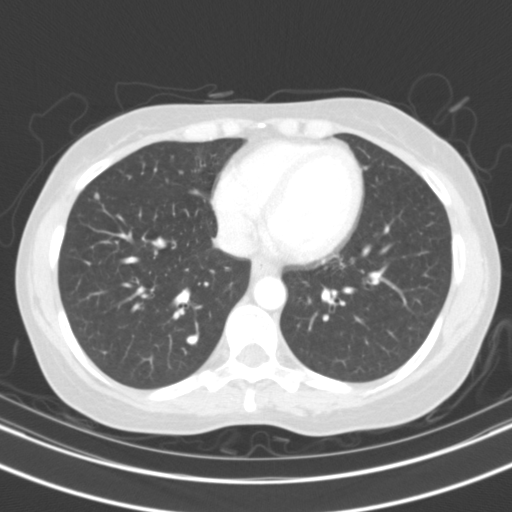
Chest CT, axial plane, 130 kVp, kernel B31s. Slice 46/108 from the bottom of the scan; thickness 3.00 mm; image width 322 mm.
Three pulmonary nodules are outlined on this slice; from the image's left to its right: (1) Pulmonary nodule outlined by one of the four readers; box left=94, top=193, right=99, bottom=199 (that reader's outline on this slice); longest diameter on this slice 4.2 mm. Ratings by that reader, for the whole nodule: texture 5/5 (solid); margin 5/5 (circumscribed); sphericity 4/5; calcification absent; internal structure soft tissue; subtlety 5/5; malignancy likelihood 2/5. (2) Pulmonary nodule at left=152, top=237, right=167, bottom=249 (box = the union of the readers' outlines on this slice), outlined by all four readers; longest diameter on this slice 8.5 mm on average over the four outlines (8.0–9.2 mm). The readers' prevailing ratings and who disagreed, for the whole nodule: texture 5/5 (solid) from all four readers; margin 5/5 (circumscribed) by three of four readers; the rest gave 4/5 (one); sphericity 3/5 (ovoid) by two of four readers; the rest gave 2/5 (one), 4/5 (one); calcification solid calcification from all four readers; internal structure soft tissue from all four readers; subtlety 4/5 by two of four readers; the rest gave 2/5 (one), 5/5 (one); malignancy likelihood 1/5 from all four readers. (3) Pulmonary nodule, outlined by all four readers. Box on this slice left=186, top=334, right=199, bottom=345, the union of the readers' outlines on this slice; median longest diameter on this slice 8.5 mm (readers' outlines 7.2–9.0 mm). Median ratings and the readers' spread, for the whole nodule: texture 5/5 (solid) from all four readers; margin 5/5 (circumscribed) at the median of four readers, spread 4/5 to 5/5 (circumscribed); median sphericity 3.5/5 (readers ranged 3/5 (ovoid) to 5/5 (round)); calcification solid calcification from all four readers; internal structure soft tissue from all four readers; median subtlety 4/5 (readers ranged 4–5); malignancy likelihood 1/5 from all four readers. Scale key (1–5): texture non-solid→solid, margin indistinct→circumscribed, sphericity linear→round, subtlety extremely subtle→obvious, malignancy likelihood highly unlikely→highly suspicious of cancer. Box edges are in pixels from the top-left corner of the image.